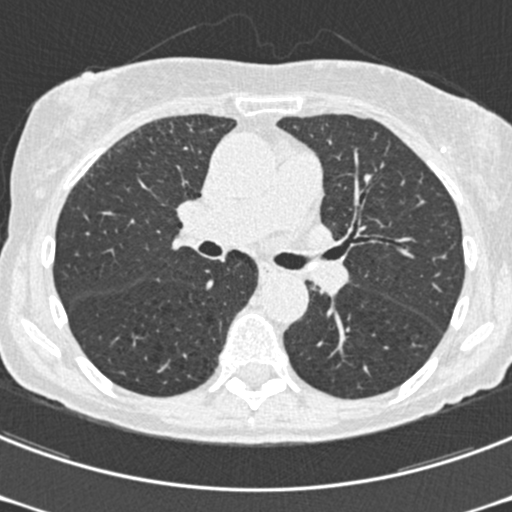
Chest CT, axial plane, 120 kVp, kernel B30f. Slice 278/489 from the bottom of the scan; thickness 0.75 mm; image width 290 mm.
No nodule of 3 mm or larger was outlined by any of the four readers on this slice.